Axial slice 114 of 301 of a chest CT (slice 1 is the lowest), reconstructed with the STANDARD kernel at 120 kVp; 1.25 mm slice thickness and 350 mm image width.
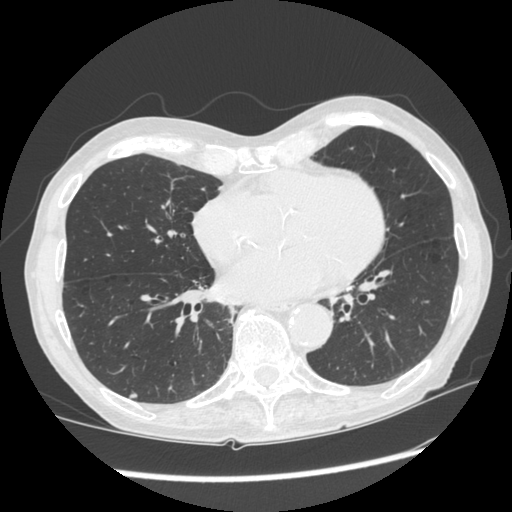
Pulmonary nodule, outlined by all four readers. Box on this slice left=128, top=392, right=138, bottom=400, the union of the readers' outlines on this slice; median longest diameter on this slice 6.9 mm (readers' outlines 6.5–7.1 mm). Median ratings and the readers' spread, for the whole nodule: median texture 5/5 (solid) (readers ranged 1/5 (non-solid) to 5/5 (solid)); margin 4/5 at the median of four readers, spread 1/5 (indistinct) to 5/5 (circumscribed); sphericity 2.5/5 at the median of four readers, spread 2/5 to 3/5 (ovoid); calcification absent, all four readers agreeing; internal structure soft tissue from all four readers; median subtlety 3.5/5 (readers ranged 1–5); malignancy likelihood 2.5/5 at the median of four readers, spread 2–3. Scale key (1–5): texture non-solid→solid, margin indistinct→circumscribed, sphericity linear→round, subtlety extremely subtle→obvious, malignancy likelihood highly unlikely→highly suspicious of cancer. Box edges are in pixels from the top-left corner of the image.